Axial chest CT slice 156 of 272 (counted from the lowest slice); tube voltage 140 kVp, convolution kernel D; slices 1.00 mm thick, image width 346 mm.
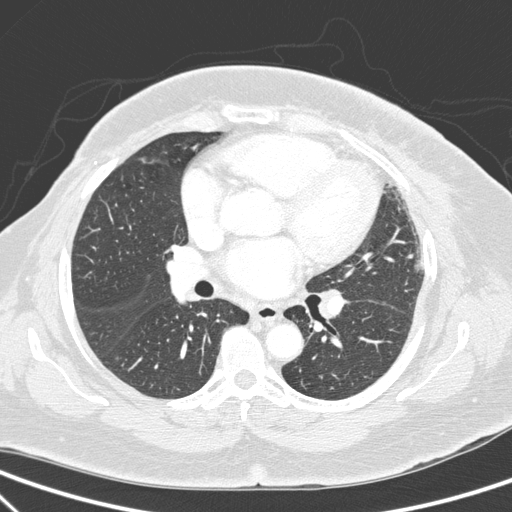
No nodule of 3 mm or larger was outlined by any of the four readers on this slice.